Chest CT, axial plane, 120 kVp, kernel B70f. Slice 106/351 from the bottom of the scan; thickness 2.00 mm; image width 329 mm.
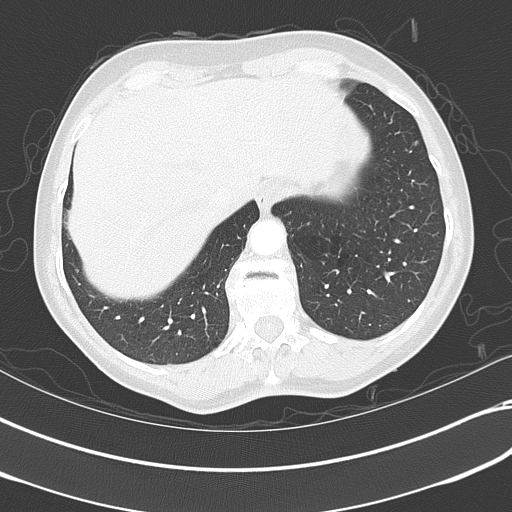
Pulmonary nodule outlined by one of the four readers; box left=414, top=141, right=418, bottom=145 (that reader's outline on this slice); longest diameter on this slice 3.6 mm. That reader's ratings, for the whole nodule: texture 5/5 (solid); margin 5/5 (circumscribed); sphericity 5/5 (round); calcification absent; internal structure soft tissue; subtlety 1/5; malignancy likelihood 2/5. Scale key (1–5): texture non-solid→solid, margin indistinct→circumscribed, sphericity linear→round, subtlety extremely subtle→obvious, malignancy likelihood highly unlikely→highly suspicious of cancer. Box edges are in pixels from the top-left corner of the image.